Axial slice 91 of 100 of a chest CT (slice 1 is the lowest), reconstructed with the FC01 kernel at 135 kVp; 3.00 mm slice thickness and 276 mm image width.
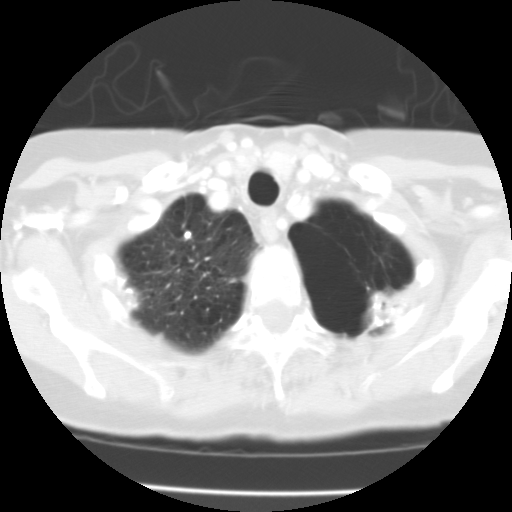
Pulmonary nodule at left=183, top=231, right=192, bottom=240 (box = the union of the readers' outlines on this slice), outlined by all four readers; the four outlines give a longest diameter on this slice between 3.9 and 5.3 mm. The readers' ratings, as ranges where they differ, for the whole nodule: texture 5/5 (solid), all four readers agreeing; margin 5/5 (circumscribed), all four readers agreeing; sphericity 5/5 (round) from all four readers; calcification solid calcification, all four readers agreeing; internal structure soft tissue, all four readers agreeing; subtlety 4–5/5 (the readers disagree); malignancy likelihood 1/5, all four readers agreeing. Scale key (1–5): texture non-solid→solid, margin indistinct→circumscribed, sphericity linear→round, subtlety extremely subtle→obvious, malignancy likelihood highly unlikely→highly suspicious of cancer. Box edges are in pixels from the top-left corner of the image.